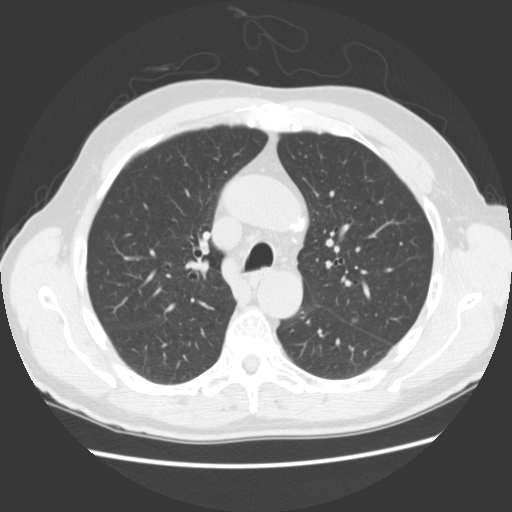
Axial chest CT slice 109 of 157 (counted from the lowest slice); 2.50 mm thick, image width 360 mm. Pulmonary nodule, outlined by two of the four readers. Box on this slice left=352, top=319, right=357, bottom=323, the union of the readers' outlines on this slice; median longest diameter on this slice 4.3 mm (readers' outlines 4.1–4.5 mm). Ratings, median across the readers with their spread, for the whole nodule: texture 2.5/5 at the median of two readers, spread 1/5 (non-solid) to 4/5; margin 2/5, both readers agreeing; sphericity 3.5/5 at the median of two readers, spread 2/5 to 5/5 (round); calcification absent, both readers agreeing; internal structure soft tissue from both readers; median subtlety 1.5/5 (readers ranged 1–2); median malignancy likelihood 1.5/5 (readers ranged 1–2). Scale key (1–5): texture non-solid→solid, margin indistinct→circumscribed, sphericity linear→round, subtlety extremely subtle→obvious, malignancy likelihood highly unlikely→highly suspicious of cancer. Box edges are in pixels from the top-left corner of the image.
Tube voltage 120 kVp; convolution kernel STANDARD.